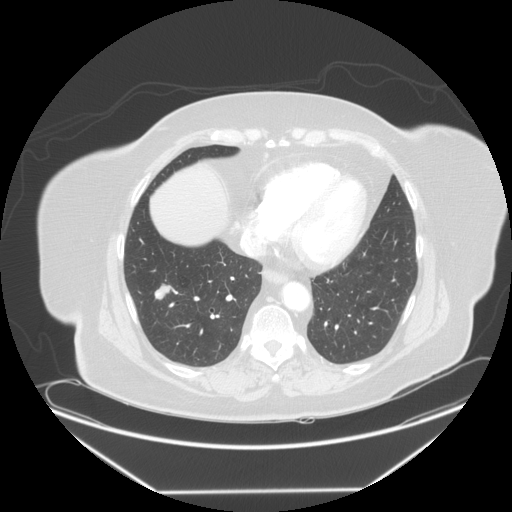
Axial slice 56 of 139 of a chest CT (slice 1 is the lowest), reconstructed with the STANDARD kernel at 120 kVp; 2.50 mm slice thickness and 460 mm image width.
Pulmonary nodule, outlined by three of the four readers. Box on this slice left=154, top=284, right=171, bottom=300, the union of the readers' outlines on this slice; longest diameter on this slice 17.5 mm on average over the three outlines (16.2–18.5 mm). The readers' prevailing ratings and who disagreed, for the whole nodule: texture 5/5 (solid) from all three readers; margin 4/5 by two of three readers; the rest gave 5/5 (circumscribed) (one); most readers (two of three) put sphericity at 3/5 (ovoid), others 2/5 (one); calcification absent, all three readers agreeing; internal structure soft tissue, all three readers agreeing; subtlety 5/5 from all three readers; most readers (two of three) put malignancy likelihood at 4/5, others 3/5 (one). Scale key (1–5): texture non-solid→solid, margin indistinct→circumscribed, sphericity linear→round, subtlety extremely subtle→obvious, malignancy likelihood highly unlikely→highly suspicious of cancer. Box edges are in pixels from the top-left corner of the image.